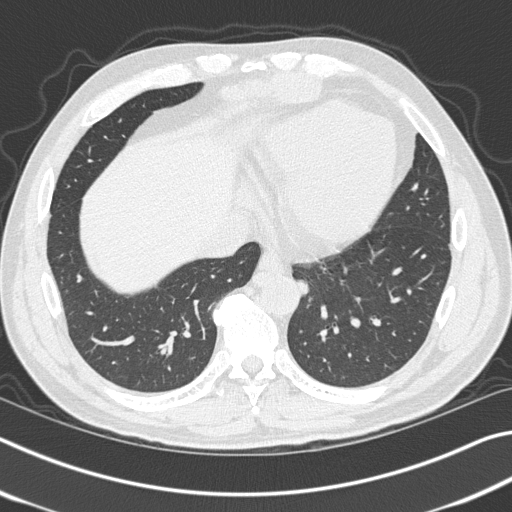
This is axial slice 127 of 327 (slice 1 is the lowest) of a chest CT; the image is 340 mm wide and the slice is 1.00 mm thick. Pulmonary nodule outlined by three of the four readers; box left=295, top=279, right=310, bottom=297 (the union of the readers' outlines on this slice); longest diameter on this slice 12.2 mm on average over the three outlines (11.1–13.4 mm). Ratings, by the readers' most common answer with dissent counted, for the whole nodule: texture 5/5 (solid) from all three readers; margin 5/5 (circumscribed) by two of three readers; the rest gave 4/5 (one); sphericity split among the readers: 3/5 (ovoid) (one), 4/5 (one), 5/5 (round) (one); calcification absent from all three readers; internal structure soft tissue, all three readers agreeing; subtlety split among the readers: 1/5 (one), 3/5 (one), 4/5 (one); malignancy likelihood 4/5 by two of three readers; the rest gave 2/5 (one). Scale key (1–5): texture non-solid→solid, margin indistinct→circumscribed, sphericity linear→round, subtlety extremely subtle→obvious, malignancy likelihood highly unlikely→highly suspicious of cancer. Box edges are in pixels from the top-left corner of the image.
Scan settings: 120 kVp, B45f reconstruction kernel.